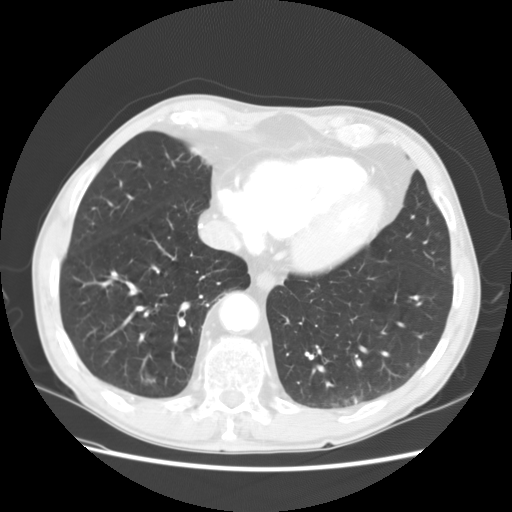
Chest CT, axial plane, 120 kVp, kernel STANDARD. Slice 52/147 from the bottom of the scan; thickness 2.50 mm; image width 360 mm.
Pulmonary nodule, outlined by one of the four readers. Box on this slice left=143, top=376, right=156, bottom=384, that reader's outline on this slice; longest diameter on this slice 10.1 mm. That reader's ratings, for the whole nodule: texture 1/5 (non-solid); margin 2/5; sphericity 5/5 (round); calcification absent; internal structure soft tissue; subtlety 1/5; malignancy likelihood 2/5. Scale key (1–5): texture non-solid→solid, margin indistinct→circumscribed, sphericity linear→round, subtlety extremely subtle→obvious, malignancy likelihood highly unlikely→highly suspicious of cancer. Box edges are in pixels from the top-left corner of the image.